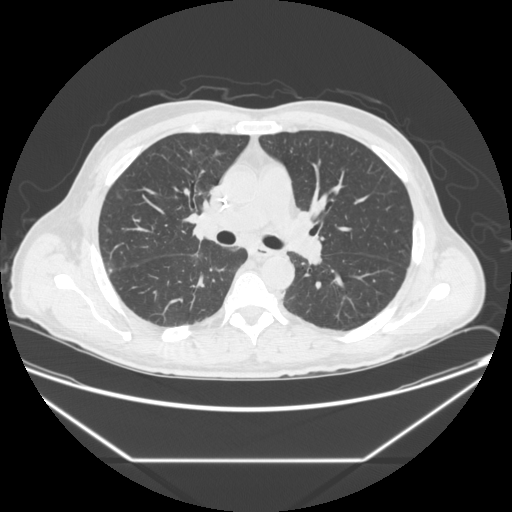
Axial slice 135 of 251 of a chest CT (slice 1 is the lowest), reconstructed with the STANDARD kernel at 120 kVp; 1.25 mm slice thickness and 414 mm image width.
Pulmonary nodule outlined by three of the four readers, two of them on this slice; box left=282, top=291, right=285, bottom=298 (the union of the readers' outlines on this slice); longest diameter on this slice 5.4–5.9 mm across the two outlines. Ratings across the readers, for the whole nodule: texture 5/5 (solid), all three readers agreeing; margin from 4/5 to 5/5 (circumscribed) across the three readers; sphericity from 3/5 (ovoid) to 5/5 (round) across the three readers; calcification absent, all three readers agreeing; internal structure soft tissue from all three readers; subtlety 1–5/5 (the readers disagree); malignancy likelihood 2–3/5 (the readers disagree). Scale key (1–5): texture non-solid→solid, margin indistinct→circumscribed, sphericity linear→round, subtlety extremely subtle→obvious, malignancy likelihood highly unlikely→highly suspicious of cancer. Box edges are in pixels from the top-left corner of the image.